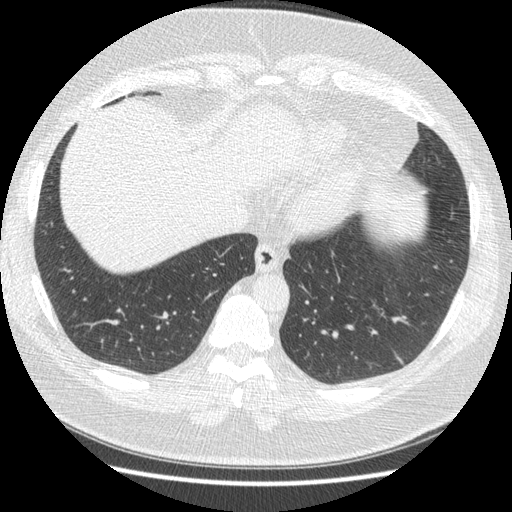
One axial slice (82 of 421, counting up from the lowest) of a chest CT acquired at 120 kVp with the STANDARD kernel; the image is 360 mm wide and the slice is 1.25 mm thick.
Pulmonary nodule at left=393, top=351, right=404, bottom=365 (box = the union of the readers' outlines on this slice), outlined four times (the source holds four more outlines, not used), two of them on this slice; median longest diameter on this slice 8.5 mm (readers' outlines 4.5–12.5 mm). Median ratings and the readers' spread, for the whole nodule: median texture 5/5 (solid) (readers ranged 4/5 to 5/5 (solid)); margin 4/5 at the median of four readers, spread 3/5 to 4/5; median sphericity 2.5/5 (readers ranged 2/5 to 4/5); calcification absent, all four readers agreeing; internal structure soft tissue, all four readers agreeing; median subtlety 5/5 (readers ranged 4–5); median malignancy likelihood 3.5/5 (readers ranged 2–5). Scale key (1–5): texture non-solid→solid, margin indistinct→circumscribed, sphericity linear→round, subtlety extremely subtle→obvious, malignancy likelihood highly unlikely→highly suspicious of cancer. Box edges are in pixels from the top-left corner of the image.